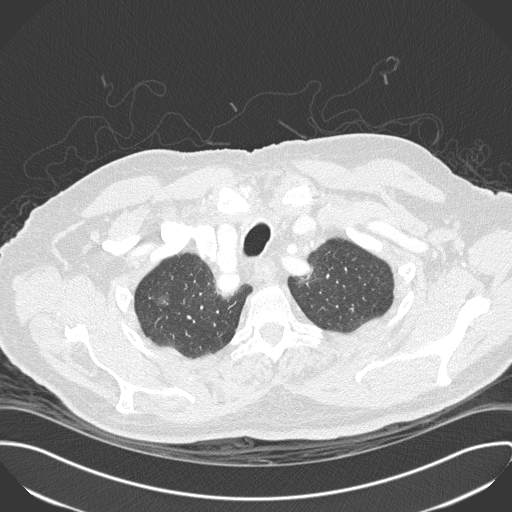
Axial slice 277 of 330 of a chest CT (slice 1 is the lowest), reconstructed with the B45f kernel at 120 kVp; 1.00 mm slice thickness and 390 mm image width.
Pulmonary nodule at left=154, top=292, right=170, bottom=306 (box = the union of the readers' outlines on this slice), outlined by all four readers; longest diameter on this slice 10.6–13.6 mm across the four outlines. Ratings across the readers, for the whole nodule: texture from 1/5 (non-solid) to 2/5 across the four readers; margin from 1/5 (indistinct) to 4/5 across the four readers; sphericity from 3/5 (ovoid) to 5/5 (round) across the four readers; calcification absent from all four readers; internal structure soft tissue from all four readers; subtlety from 1/5 to 4/5 across the four readers; malignancy likelihood rated between 2 and 4 out of 5 by the four readers. Scale key (1–5): texture non-solid→solid, margin indistinct→circumscribed, sphericity linear→round, subtlety extremely subtle→obvious, malignancy likelihood highly unlikely→highly suspicious of cancer. Box edges are in pixels from the top-left corner of the image.